Chest CT, axial plane, 120 kVp, kernel STANDARD. Slice 140/238 from the bottom of the scan; thickness 1.25 mm; image width 340 mm.
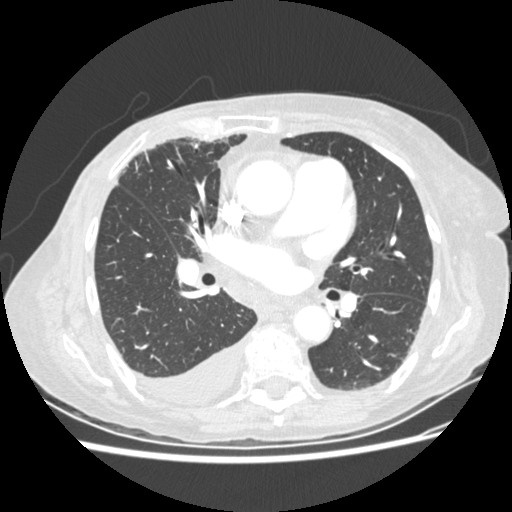
The readers outlined no nodule of 3 mm or more on this slice.